One axial slice (186 of 209, counting up from the lowest) of a chest CT acquired at 120 kVp with the STANDARD kernel; the image is 355 mm wide and the slice is 1.25 mm thick.
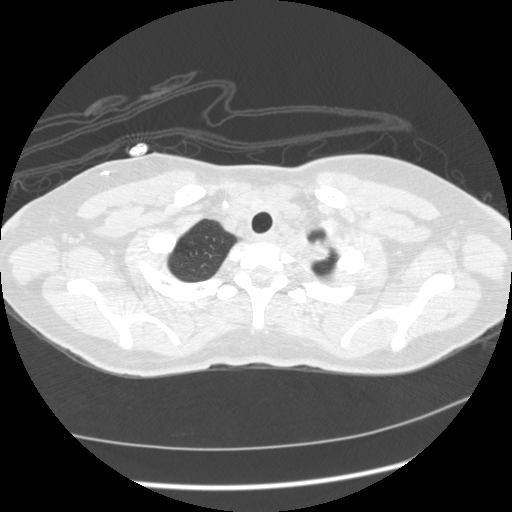
Pulmonary nodule at left=309, top=237, right=333, bottom=263 (box = the union of the readers' outlines on this slice), outlined by all four readers; median longest diameter on this slice 16.6 mm (readers' outlines 15.0–19.2 mm). Ratings, median across the readers with their spread, for the whole nodule: median texture 4/5 (readers ranged 4/5 to 5/5 (solid)); margin 3.5/5 at the median of four readers, spread 3/5 to 4/5; median sphericity 3.5/5 (readers ranged 2/5 to 5/5 (round)); calcification absent from all four readers; internal structure soft tissue from all four readers; subtlety 5/5, all four readers agreeing; median malignancy likelihood 4.5/5 (readers ranged 3–5). Scale key (1–5): texture non-solid→solid, margin indistinct→circumscribed, sphericity linear→round, subtlety extremely subtle→obvious, malignancy likelihood highly unlikely→highly suspicious of cancer. Box edges are in pixels from the top-left corner of the image.